Axial slice 181 of 350 of a chest CT (slice 1 is the lowest), reconstructed with the D kernel at 120 kVp; 2.00 mm slice thickness and 278 mm image width.
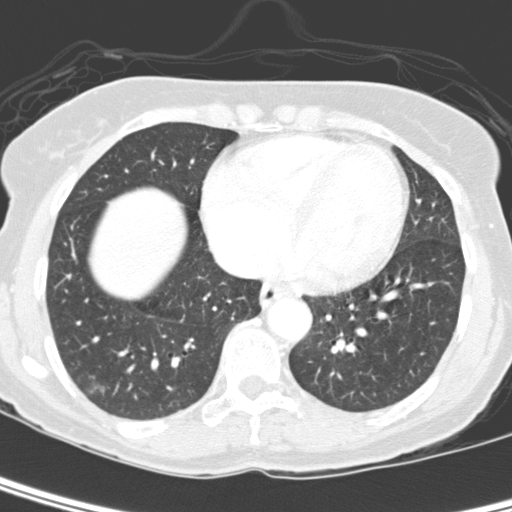
Pulmonary nodule at left=88, top=383, right=104, bottom=395 (box = the union of the readers' outlines on this slice), outlined by two of the four readers; longest diameter on this slice 8.1–8.3 mm across the two outlines. The readers' ratings, as ranges where they differ, for the whole nodule: texture from 1/5 (non-solid) to 3/5 (part-solid) across the two readers; margin from 1/5 (indistinct) to 2/5 across the two readers; sphericity 3/5 (ovoid), both readers agreeing; calcification absent, both readers agreeing; internal structure soft tissue, both readers agreeing; subtlety 2/5, both readers agreeing; malignancy likelihood 3/5, both readers agreeing. Scale key (1–5): texture non-solid→solid, margin indistinct→circumscribed, sphericity linear→round, subtlety extremely subtle→obvious, malignancy likelihood highly unlikely→highly suspicious of cancer. Box edges are in pixels from the top-left corner of the image.